Axial chest CT slice 33 of 119 (counted from the lowest slice); tube voltage 130 kVp, convolution kernel B31s; slices 3.00 mm thick, image width 333 mm.
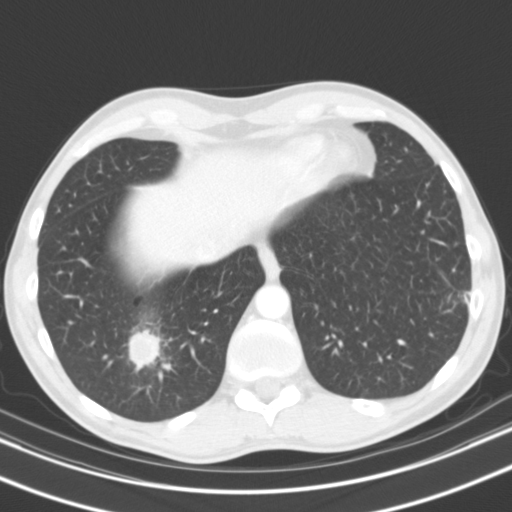
Three pulmonary nodules are outlined on this slice; from the image's left to its right: (1) Pulmonary nodule, outlined by all four readers. Box on this slice left=127, top=328, right=160, bottom=372, the union of the readers' outlines on this slice; longest diameter on this slice 26.5–30.7 mm across the four outlines. Ratings across the readers, for the whole nodule: texture from 4/5 to 5/5 (solid) across the four readers; margin from 2/5 to 4/5 across the four readers; sphericity 5/5 (round), all four readers agreeing; calcification absent from all four readers; internal structure soft tissue, all four readers agreeing; subtlety 5/5 from all four readers; malignancy likelihood from 2/5 to 5/5 across the four readers. (2) Pulmonary nodule at left=454, top=243, right=458, bottom=246 (box = the one reader's outline on this slice), outlined by two of the four readers, one of them on this slice; longest diameter on this slice 3.3 mm. Ratings, by the readers' most common answer with dissent counted, for the whole nodule: texture split among the readers: 4/5 (one), 5/5 (solid) (one); margin 4/5, both readers agreeing; sphericity split among the readers: 3/5 (ovoid) (one), 5/5 (round) (one); calcification absent, both readers agreeing; internal structure soft tissue, both readers agreeing; subtlety split among the readers: 2/5 (one), 4/5 (one); malignancy likelihood 3/5 from both readers. (3) Pulmonary nodule, outlined by all four readers, three of them on this slice. Box on this slice left=460, top=291, right=470, bottom=304, the union of the readers' outlines on this slice; median longest diameter on this slice 7.0 mm (readers' outlines 4.6–9.3 mm). Ratings, median across the readers with their spread, for the whole nodule: median texture 4.5/5 (readers ranged 4/5 to 5/5 (solid)); median margin 4/5 (readers ranged 2/5 to 4/5); sphericity 3.5/5 at the median of four readers, spread 3/5 (ovoid) to 5/5 (round); calcification absent from all four readers; internal structure soft tissue, all four readers agreeing; median subtlety 5/5 (readers ranged 4–5); malignancy likelihood 3.5/5 at the median of four readers, spread 2–5. Scale key (1–5): texture non-solid→solid, margin indistinct→circumscribed, sphericity linear→round, subtlety extremely subtle→obvious, malignancy likelihood highly unlikely→highly suspicious of cancer. Box edges are in pixels from the top-left corner of the image.